Axial chest CT slice 73 of 109 (counted from the lowest slice); tube voltage 135 kVp, convolution kernel FC01; slices 3.00 mm thick, image width 344 mm.
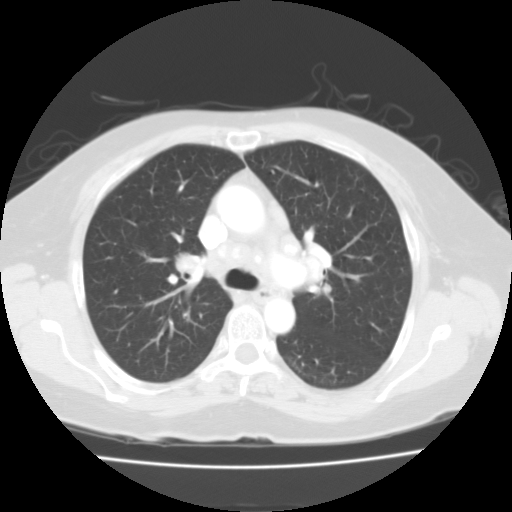
Pulmonary nodule outlined by two of the four readers; box left=182, top=312, right=188, bottom=319 (the union of the readers' outlines on this slice); longest diameter on this slice 3.6–5.4 mm across the two outlines. The readers' ratings, as ranges where they differ, for the whole nodule: texture 5/5 (solid), both readers agreeing; margin from 4/5 to 5/5 (circumscribed) across the two readers; sphericity from 3/5 (ovoid) to 5/5 (round) across the two readers; calcification absent from both readers; internal structure soft tissue, both readers agreeing; subtlety 2–4/5 (the readers disagree); malignancy likelihood from 2/5 to 3/5 across the two readers. Scale key (1–5): texture non-solid→solid, margin indistinct→circumscribed, sphericity linear→round, subtlety extremely subtle→obvious, malignancy likelihood highly unlikely→highly suspicious of cancer. Box edges are in pixels from the top-left corner of the image.